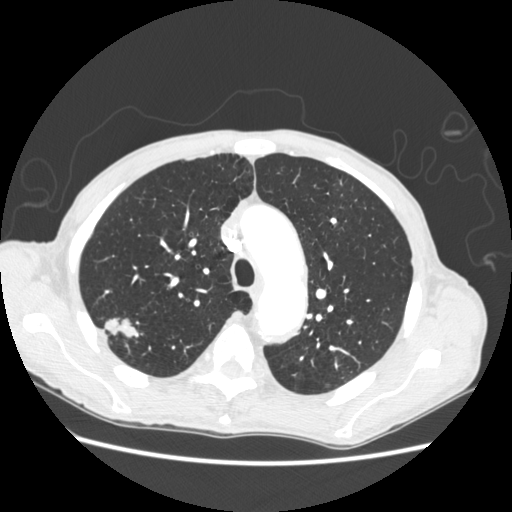
Axial chest CT slice 178 of 248 (counted from the lowest slice); tube voltage 120 kVp, convolution kernel STANDARD; slices 1.25 mm thick, image width 360 mm.
Pulmonary nodule, outlined by all four readers. Box on this slice left=103, top=317, right=140, bottom=339, the union of the readers' outlines on this slice; the four outlines give a longest diameter on this slice between 24.0 and 27.2 mm. Ratings across the readers, for the whole nodule: texture 5/5 (solid), all four readers agreeing; margin from 2/5 to 5/5 (circumscribed) across the four readers; sphericity from 3/5 (ovoid) to 4/5 across the four readers; calcification absent, all four readers agreeing; internal structure soft tissue, all four readers agreeing; subtlety 5/5, all four readers agreeing; malignancy likelihood rated between 3 and 5 out of 5 by the four readers. Scale key (1–5): texture non-solid→solid, margin indistinct→circumscribed, sphericity linear→round, subtlety extremely subtle→obvious, malignancy likelihood highly unlikely→highly suspicious of cancer. Box edges are in pixels from the top-left corner of the image.